Axial slice 160 of 347 of a chest CT (slice 1 is the lowest), reconstructed with the B45f kernel at 120 kVp; 1.00 mm slice thickness and 320 mm image width.
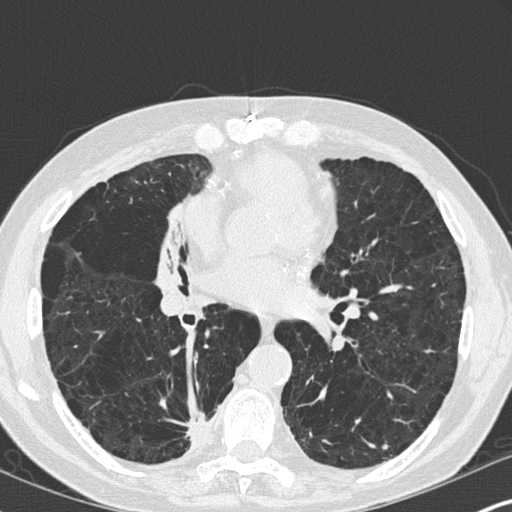
Pulmonary nodule, outlined by all four readers. Box on this slice left=382, top=443, right=389, bottom=450, the union of the readers' outlines on this slice; median longest diameter on this slice 4.6 mm (readers' outlines 4.0–4.8 mm). Median ratings and the readers' spread, for the whole nodule: texture 5/5 (solid), all four readers agreeing; median margin 4/5 (readers ranged 3/5 to 5/5 (circumscribed)); median sphericity 3.5/5 (readers ranged 2/5 to 5/5 (round)); calcification absent from all four readers; internal structure soft tissue, all four readers agreeing; median subtlety 3.5/5 (readers ranged 2–5); median malignancy likelihood 3/5 (readers ranged 2–4). Scale key (1–5): texture non-solid→solid, margin indistinct→circumscribed, sphericity linear→round, subtlety extremely subtle→obvious, malignancy likelihood highly unlikely→highly suspicious of cancer. Box edges are in pixels from the top-left corner of the image.